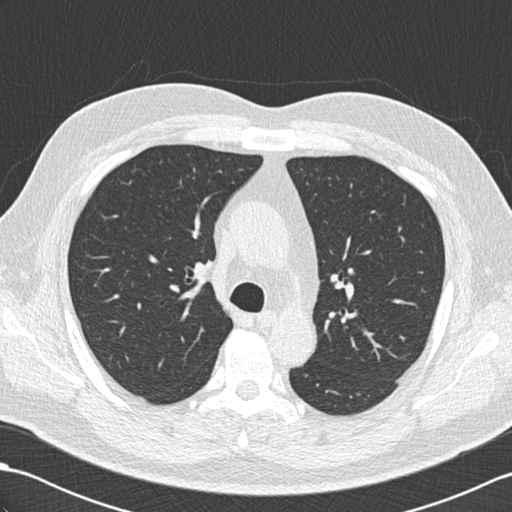
One axial slice (143 of 203, counting up from the lowest) of a chest CT acquired at 120 kVp with the B30f kernel; the image is 350 mm wide and the slice is 2.00 mm thick.
Pulmonary nodule outlined by one of the four readers; box left=348, top=268, right=354, bottom=275 (that reader's outline on this slice); longest diameter on this slice 6.3 mm. Ratings by that reader, for the whole nodule: texture 4/5; margin 5/5 (circumscribed); sphericity 4/5; calcification non-central calcification; internal structure soft tissue; subtlety 4/5; malignancy likelihood 2/5. Scale key (1–5): texture non-solid→solid, margin indistinct→circumscribed, sphericity linear→round, subtlety extremely subtle→obvious, malignancy likelihood highly unlikely→highly suspicious of cancer. Box edges are in pixels from the top-left corner of the image.